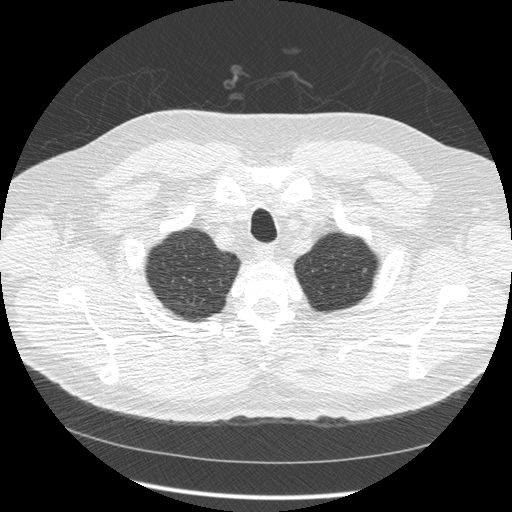
Slice 436/484 of a chest CT, counting up from the lowest; image width 390 mm, slice thickness 1.25 mm. Pulmonary nodule, outlined by one of the four readers. Box on this slice left=363, top=268, right=367, bottom=272, that reader's outline on this slice; longest diameter on this slice 3.8 mm. That reader's ratings, for the whole nodule: texture 5/5 (solid); margin 5/5 (circumscribed); sphericity 4/5; calcification absent; internal structure soft tissue; subtlety 3/5; malignancy likelihood 2/5. Scale key (1–5): texture non-solid→solid, margin indistinct→circumscribed, sphericity linear→round, subtlety extremely subtle→obvious, malignancy likelihood highly unlikely→highly suspicious of cancer. Box edges are in pixels from the top-left corner of the image.
Acquired at 120 kVp and reconstructed with the STANDARD kernel.